Chest CT, axial plane, 120 kVp, kernel STANDARD. Slice 86/140 from the bottom of the scan; thickness 2.50 mm; image width 420 mm.
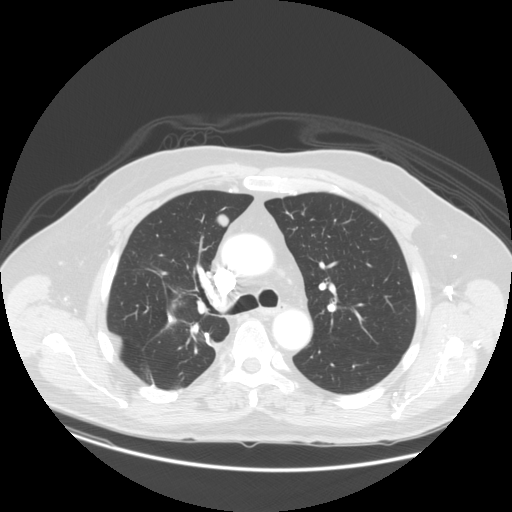
Pulmonary nodule at left=215, top=213, right=230, bottom=228 (box = the union of the readers' outlines on this slice), outlined by all four readers; longest diameter on this slice 12.6 mm on average over the four outlines (11.8–13.3 mm). Ratings, by the readers' most common answer with dissent counted, for the whole nodule: texture 5/5 (solid) from all four readers; margin 5/5 (circumscribed) from all four readers; sphericity split among the readers: 4/5 (two), 5/5 (round) (two); calcification absent, all four readers agreeing; internal structure soft tissue, all four readers agreeing; subtlety 4/5 by two of four readers; the rest gave 3/5 (one), 5/5 (one); malignancy likelihood split among the readers: 2/5 (one), 3/5 (one), 4/5 (one), 5/5 (one). Scale key (1–5): texture non-solid→solid, margin indistinct→circumscribed, sphericity linear→round, subtlety extremely subtle→obvious, malignancy likelihood highly unlikely→highly suspicious of cancer. Box edges are in pixels from the top-left corner of the image.